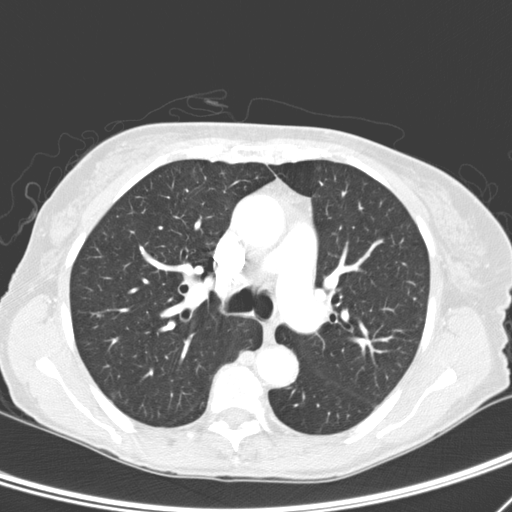
One axial slice (184 of 276, counting up from the lowest) of a chest CT acquired at 120 kVp with the D kernel; the image is 316 mm wide and the slice is 2.00 mm thick.
Pulmonary nodule at left=96, top=314, right=101, bottom=317 (box = that reader's outline on this slice), outlined by one of the four readers; longest diameter on this slice 3.6 mm. That reader's ratings, for the whole nodule: texture 5/5 (solid); margin 5/5 (circumscribed); sphericity 5/5 (round); calcification absent; internal structure soft tissue; subtlety 3/5; malignancy likelihood 1/5. Scale key (1–5): texture non-solid→solid, margin indistinct→circumscribed, sphericity linear→round, subtlety extremely subtle→obvious, malignancy likelihood highly unlikely→highly suspicious of cancer. Box edges are in pixels from the top-left corner of the image.